Chest CT, axial plane, 120 kVp, kernel B. Slice 209/290 from the bottom of the scan; thickness 2.00 mm; image width 327 mm.
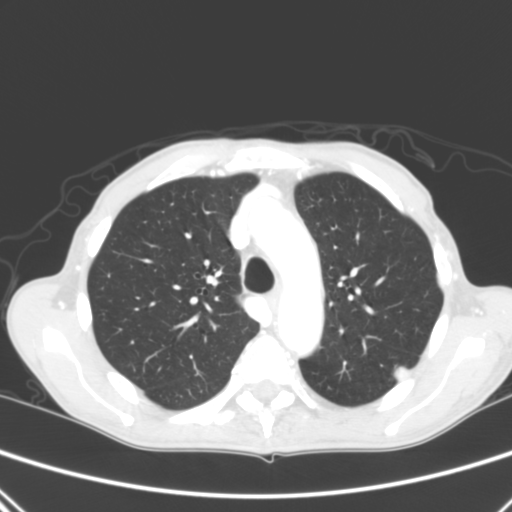
Pulmonary nodule at left=392, top=366, right=411, bottom=382 (box = the union of the readers' outlines on this slice), outlined by all four readers; median longest diameter on this slice 11.5 mm (readers' outlines 9.0–11.7 mm). Median ratings and the readers' spread, for the whole nodule: texture 5/5 (solid) at the median of four readers, spread 4/5 to 5/5 (solid); median margin 4.5/5 (readers ranged 4/5 to 5/5 (circumscribed)); median sphericity 5/5 (round) (readers ranged 3/5 (ovoid) to 5/5 (round)); calcification: absent (three), laminated calcification (one); internal structure soft tissue, all four readers agreeing; median subtlety 5/5 (readers ranged 4–5); malignancy likelihood 3.5/5 at the median of four readers, spread 2–5. Scale key (1–5): texture non-solid→solid, margin indistinct→circumscribed, sphericity linear→round, subtlety extremely subtle→obvious, malignancy likelihood highly unlikely→highly suspicious of cancer. Box edges are in pixels from the top-left corner of the image.